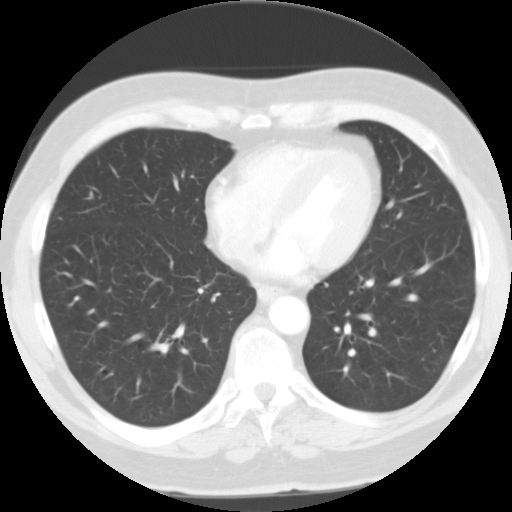
Chest CT, axial plane, 135 kVp, kernel FC01. Slice 46/116 from the bottom of the scan; thickness 3.00 mm; image width 354 mm.
The readers outlined no nodule of 3 mm or more on this slice.